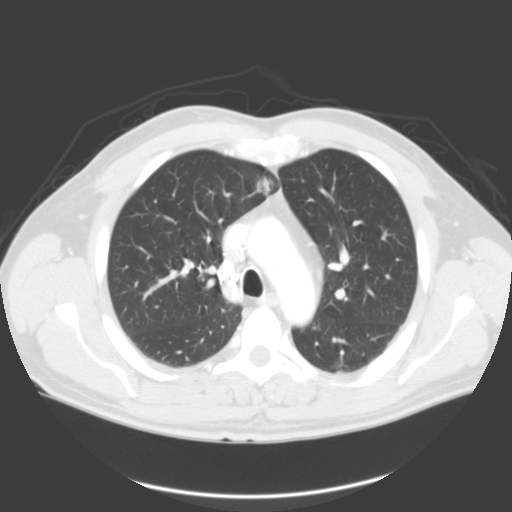
Axial chest CT slice 61 of 95 (counted from the lowest slice); 3.00 mm thick, image width 384 mm. Pulmonary nodule at left=256, top=177, right=274, bottom=195 (box = the union of the readers' outlines on this slice), outlined by all four readers; median longest diameter on this slice 14.1 mm (readers' outlines 13.3–15.6 mm). Ratings, median across the readers with their spread, for the whole nodule: texture 3.5/5 at the median of four readers, spread 3/5 (part-solid) to 5/5 (solid); median margin 3.5/5 (readers ranged 2/5 to 4/5); median sphericity 4/5 (readers ranged 3/5 (ovoid) to 4/5); calcification absent from all four readers; internal structure soft tissue from all four readers; median subtlety 4.5/5 (readers ranged 4–5); malignancy likelihood 4/5 at the median of four readers, spread 3–5. Scale key (1–5): texture non-solid→solid, margin indistinct→circumscribed, sphericity linear→round, subtlety extremely subtle→obvious, malignancy likelihood highly unlikely→highly suspicious of cancer. Box edges are in pixels from the top-left corner of the image.
Scan settings: 120 kVp, B reconstruction kernel.